Axial chest CT slice 101 of 351 (counted from the lowest slice); tube voltage 120 kVp, convolution kernel B70f; slices 2.00 mm thick, image width 329 mm.
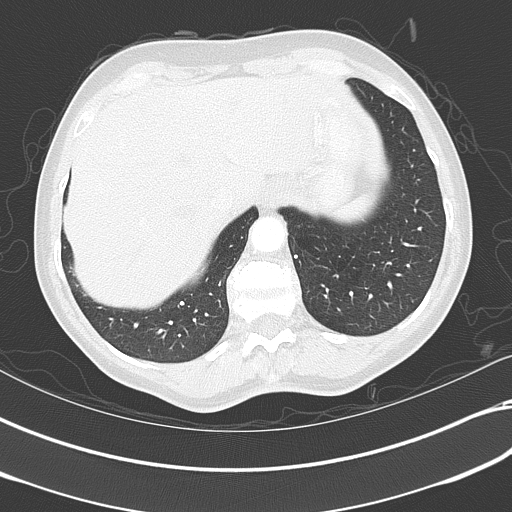
Pulmonary nodule outlined by one of the four readers; box left=179, top=300, right=185, bottom=306 (that reader's outline on this slice); longest diameter on this slice 4.3 mm. That reader's ratings, for the whole nodule: texture 5/5 (solid); margin 5/5 (circumscribed); sphericity 5/5 (round); calcification solid calcification; internal structure soft tissue; subtlety 3/5; malignancy likelihood 1/5. Scale key (1–5): texture non-solid→solid, margin indistinct→circumscribed, sphericity linear→round, subtlety extremely subtle→obvious, malignancy likelihood highly unlikely→highly suspicious of cancer. Box edges are in pixels from the top-left corner of the image.